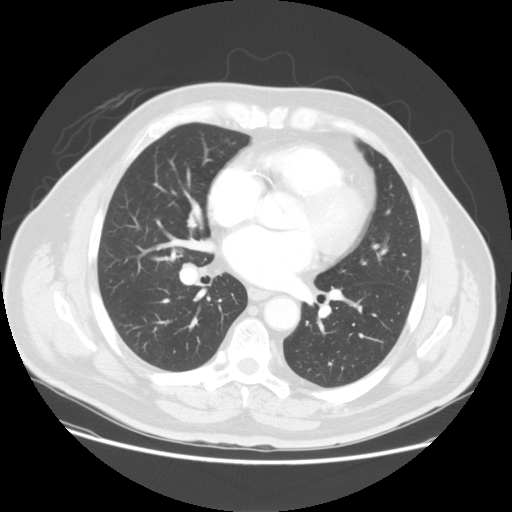
Axial slice 83 of 149 of a chest CT (slice 1 is the lowest), reconstructed with the STANDARD kernel at 120 kVp; 2.50 mm slice thickness and 400 mm image width.
No nodule of 3 mm or larger was outlined by any of the four readers on this slice.